One axial slice (128 of 436, counting up from the lowest) of a chest CT acquired at 120 kVp with the STANDARD kernel; the image is 360 mm wide and the slice is 1.25 mm thick.
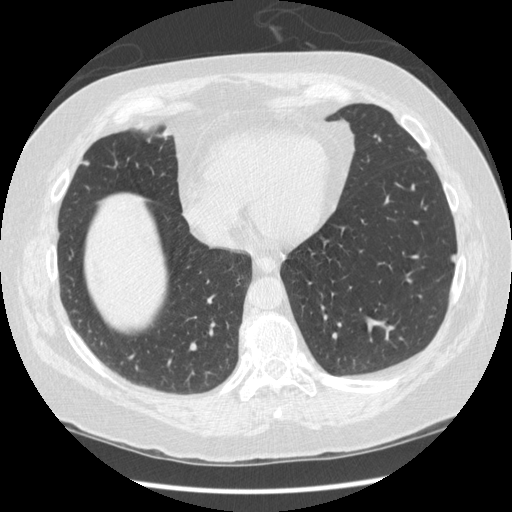
Two pulmonary nodules on this slice, listed from the image's left to its right. (1) Pulmonary nodule, outlined by one of the four readers. Box on this slice left=83, top=160, right=90, bottom=166, that reader's outline on this slice; longest diameter on this slice 5.1 mm. Ratings by that reader, for the whole nodule: texture 5/5 (solid); margin 5/5 (circumscribed); sphericity 5/5 (round); calcification absent; internal structure soft tissue; subtlety 5/5; malignancy likelihood 3/5. (2) Pulmonary nodule, outlined by three of the four readers. Box on this slice left=450, top=254, right=456, bottom=263, the union of the readers' outlines on this slice; longest diameter on this slice 6.1 mm on average over the three outlines (5.1–6.9 mm). The readers' prevailing ratings and who disagreed, for the whole nodule: texture 5/5 (solid) from all three readers; most readers (two of three) put margin at 4/5, others 5/5 (circumscribed) (one); sphericity split among the readers: 2/5 (one), 3/5 (ovoid) (one), 4/5 (one); calcification absent, all three readers agreeing; internal structure soft tissue, all three readers agreeing; most readers (two of three) put subtlety at 5/5, others 3/5 (one); most readers (two of three) put malignancy likelihood at 2/5, others 3/5 (one). Scale key (1–5): texture non-solid→solid, margin indistinct→circumscribed, sphericity linear→round, subtlety extremely subtle→obvious, malignancy likelihood highly unlikely→highly suspicious of cancer. Box edges are in pixels from the top-left corner of the image.